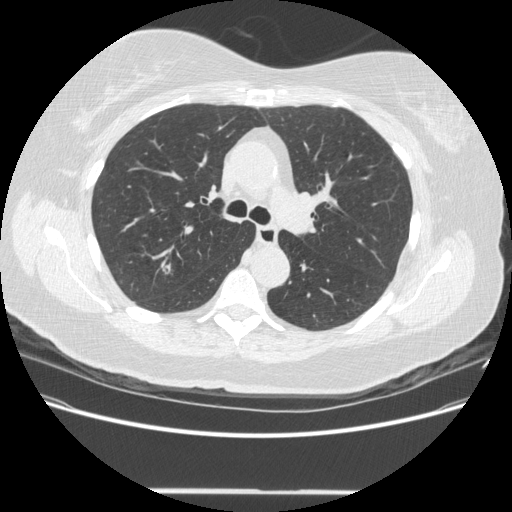
Axial slice 307 of 481 of a chest CT (slice 1 is the lowest), reconstructed with the STANDARD kernel at 120 kVp; 1.25 mm slice thickness and 380 mm image width.
Pulmonary nodule outlined by three of the four readers, two of them on this slice; box left=162, top=265, right=171, bottom=275 (the union of the readers' outlines on this slice); median longest diameter on this slice 7.6 mm (readers' outlines 6.8–8.3 mm). Ratings, median across the readers with their spread, for the whole nodule: texture 4/5 from all three readers; median margin 4/5 (readers ranged 3/5 to 4/5); median sphericity 3/5 (ovoid) (readers ranged 3/5 (ovoid) to 4/5); calcification absent from all three readers; internal structure soft tissue from all three readers; median subtlety 4/5 (readers ranged 4–5); malignancy likelihood 5/5 at the median of three readers, spread 4–5. Scale key (1–5): texture non-solid→solid, margin indistinct→circumscribed, sphericity linear→round, subtlety extremely subtle→obvious, malignancy likelihood highly unlikely→highly suspicious of cancer. Box edges are in pixels from the top-left corner of the image.